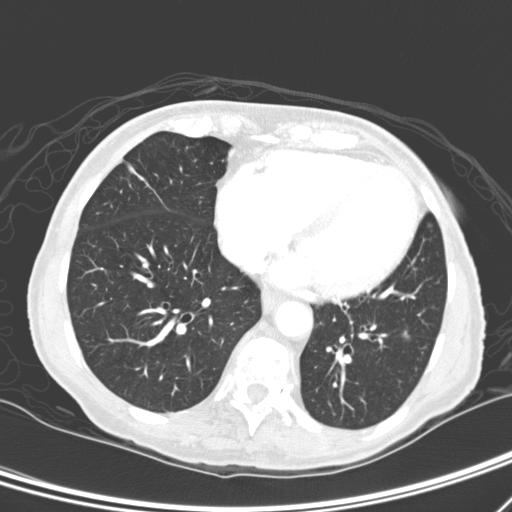
Axial chest CT slice 106 of 276 (counted from the lowest slice); tube voltage 120 kVp, convolution kernel D; slices 2.00 mm thick, image width 316 mm.
Pulmonary nodule at left=401, top=330, right=413, bottom=341 (box = the union of the readers' outlines on this slice), outlined by all four readers; longest diameter on this slice 5.9 mm on average over the four outlines (4.1–7.9 mm). Ratings, by the readers' most common answer with dissent counted, for the whole nodule: texture 2/5 by two of four readers; the rest gave 1/5 (non-solid) (one), 5/5 (solid) (one); most readers (three of four) put margin at 1/5 (indistinct), others 5/5 (circumscribed) (one); sphericity 4/5 by two of four readers; the rest gave 2/5 (one), 3/5 (ovoid) (one); calcification absent from all four readers; internal structure soft tissue, all four readers agreeing; subtlety split among the readers: 2/5 (two), 4/5 (two); malignancy likelihood 4/5 by two of four readers; the rest gave 2/5 (one), 3/5 (one). Scale key (1–5): texture non-solid→solid, margin indistinct→circumscribed, sphericity linear→round, subtlety extremely subtle→obvious, malignancy likelihood highly unlikely→highly suspicious of cancer. Box edges are in pixels from the top-left corner of the image.